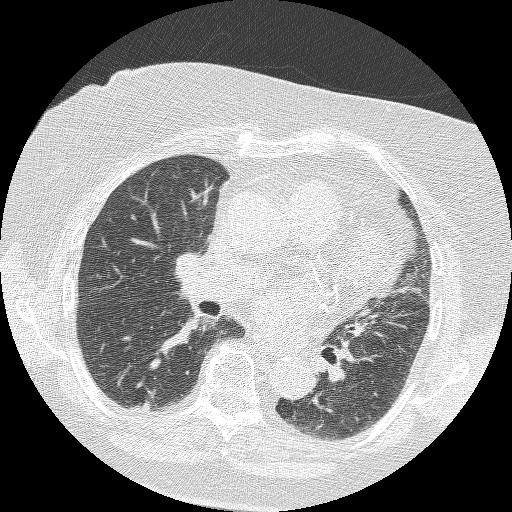
Axial chest CT slice 144 of 235 (counted from the lowest slice); tube voltage 120 kVp, convolution kernel BONE; slices 1.25 mm thick, image width 320 mm.
Pulmonary nodule outlined by two of the four readers, one of them on this slice; box left=133, top=400, right=153, bottom=413 (the one reader's outline on this slice); longest diameter on this slice 12.7 mm. Ratings across the readers, for the whole nodule: texture 5/5 (solid) from both readers; margin from 2/5 to 5/5 (circumscribed) across the two readers; sphericity from 1/5 (linear) to 2/5 across the two readers; calcification absent from both readers; internal structure soft tissue, both readers agreeing; subtlety 5/5, both readers agreeing; malignancy likelihood 3/5, both readers agreeing. Scale key (1–5): texture non-solid→solid, margin indistinct→circumscribed, sphericity linear→round, subtlety extremely subtle→obvious, malignancy likelihood highly unlikely→highly suspicious of cancer. Box edges are in pixels from the top-left corner of the image.